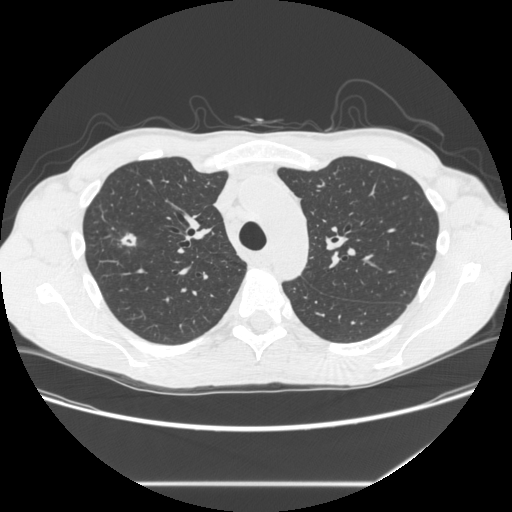
Axial chest CT slice 215 of 301 (counted from the lowest slice); 1.25 mm thick, image width 385 mm. Pulmonary nodule at left=120, top=232, right=137, bottom=247 (box = the union of the readers' outlines on this slice), outlined by all four readers; longest diameter on this slice 12.0 mm on average over the four outlines (11.2–13.0 mm). Ratings, by the readers' most common answer with dissent counted, for the whole nodule: texture 5/5 (solid) by two of four readers; the rest gave 3/5 (part-solid) (one), 4/5 (one); margin 1/5 (indistinct) by two of four readers; the rest gave 3/5 (one), 4/5 (one); sphericity 4/5 by three of four readers; the rest gave 2/5 (one); calcification absent, all four readers agreeing; internal structure split among the readers: soft tissue (two), air (two); subtlety 5/5 from all four readers; malignancy likelihood split among the readers: 4/5 (two), 5/5 (two). Scale key (1–5): texture non-solid→solid, margin indistinct→circumscribed, sphericity linear→round, subtlety extremely subtle→obvious, malignancy likelihood highly unlikely→highly suspicious of cancer. Box edges are in pixels from the top-left corner of the image.
Scan settings: 120 kVp, STANDARD reconstruction kernel.